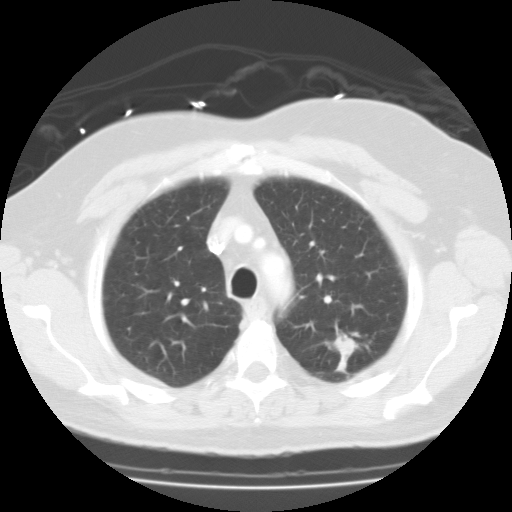
Axial chest CT slice 87 of 115 (counted from the lowest slice); 3.00 mm thick, image width 373 mm. Pulmonary nodule outlined by one of the four readers; box left=333, top=336, right=356, bottom=372 (that reader's outline on this slice); longest diameter on this slice 27.0 mm. Ratings by that reader, for the whole nodule: texture 5/5 (solid); margin 3/5; sphericity 2/5; calcification absent; internal structure fluid; subtlety 5/5; malignancy likelihood 3/5. Scale key (1–5): texture non-solid→solid, margin indistinct→circumscribed, sphericity linear→round, subtlety extremely subtle→obvious, malignancy likelihood highly unlikely→highly suspicious of cancer. Box edges are in pixels from the top-left corner of the image.
Acquired at 135 kVp and reconstructed with the FC01 kernel.